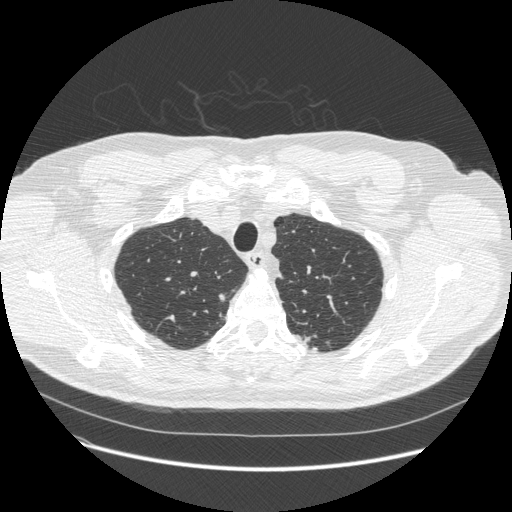
One axial slice (443 of 541, counting up from the lowest) of a chest CT acquired at 120 kVp with the STANDARD kernel; the image is 400 mm wide and the slice is 1.25 mm thick.
Pulmonary nodule at left=218, top=293, right=226, bottom=302 (box = the union of the readers' outlines on this slice), outlined by all four readers; longest diameter on this slice 6.3–7.4 mm across the four outlines. The readers' ratings, as ranges where they differ, for the whole nodule: texture from 4/5 to 5/5 (solid) across the four readers; margin from 2/5 to 4/5 across the four readers; sphericity from 3/5 (ovoid) to 4/5 across the four readers; calcification absent from all four readers; internal structure soft tissue from all four readers; subtlety 2–5/5 (the readers disagree); malignancy likelihood from 2/5 to 5/5 across the four readers. Scale key (1–5): texture non-solid→solid, margin indistinct→circumscribed, sphericity linear→round, subtlety extremely subtle→obvious, malignancy likelihood highly unlikely→highly suspicious of cancer. Box edges are in pixels from the top-left corner of the image.